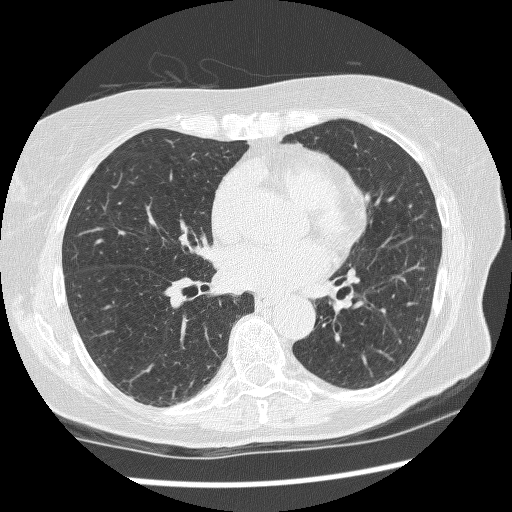
Slice 128/247 of a chest CT, counting up from the lowest; image width 329 mm, slice thickness 1.25 mm. None of the four readers outlined a nodule of 3 mm or more on this slice.
Scan settings: 120 kVp, BONE reconstruction kernel.